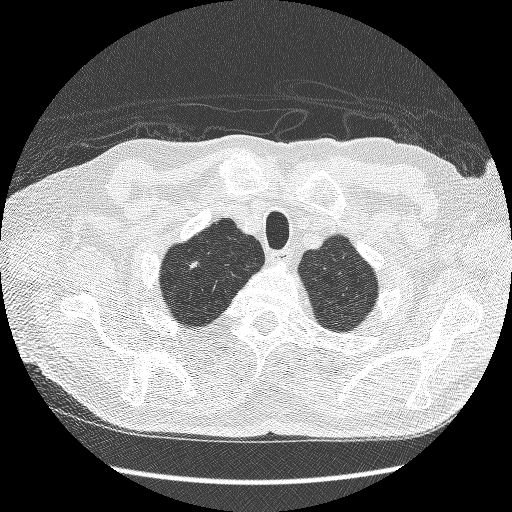
Chest CT, axial plane, 120 kVp, kernel BONE. Slice 217/241 from the bottom of the scan; thickness 1.25 mm; image width 360 mm.
Pulmonary nodule at left=188, top=261, right=198, bottom=269 (box = the union of the readers' outlines on this slice), outlined by three of the four readers; median longest diameter on this slice 6.5 mm (readers' outlines 6.5–7.9 mm). Median ratings and the readers' spread, for the whole nodule: texture 5/5 (solid) from all three readers; median margin 4/5 (readers ranged 3/5 to 5/5 (circumscribed)); median sphericity 3/5 (ovoid) (readers ranged 2/5 to 3/5 (ovoid)); calcification absent from all three readers; internal structure soft tissue from all three readers; subtlety 4/5 at the median of three readers, spread 3–5; median malignancy likelihood 3/5 (readers ranged 2–3). Scale key (1–5): texture non-solid→solid, margin indistinct→circumscribed, sphericity linear→round, subtlety extremely subtle→obvious, malignancy likelihood highly unlikely→highly suspicious of cancer. Box edges are in pixels from the top-left corner of the image.